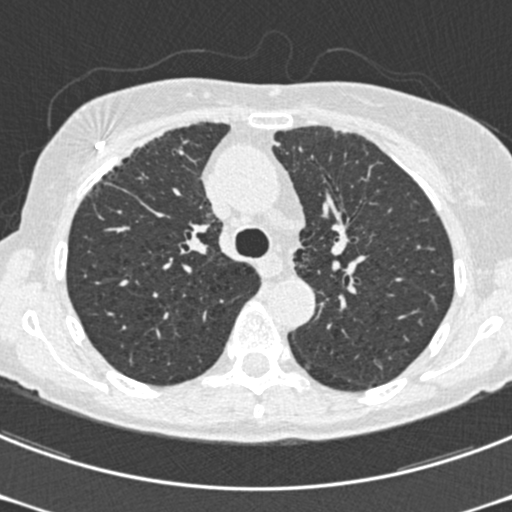
One axial slice (326 of 489, counting up from the lowest) of a chest CT acquired at 120 kVp with the B30f kernel; the image is 290 mm wide and the slice is 0.75 mm thick.
Pulmonary nodule at left=305, top=364, right=310, bottom=370 (box = the union of the readers' outlines on this slice), outlined by two of the four readers; longest diameter on this slice 3.2 mm on average over the two outlines (2.4–4.1 mm). The readers' prevailing ratings and who disagreed, for the whole nodule: texture split among the readers: 4/5 (one), 5/5 (solid) (one); margin split among the readers: 3/5 (one), 4/5 (one); sphericity split among the readers: 3/5 (ovoid) (one), 5/5 (round) (one); calcification absent, both readers agreeing; internal structure soft tissue, both readers agreeing; subtlety split among the readers: 3/5 (one), 5/5 (one); malignancy likelihood split among the readers: 2/5 (one), 3/5 (one). Scale key (1–5): texture non-solid→solid, margin indistinct→circumscribed, sphericity linear→round, subtlety extremely subtle→obvious, malignancy likelihood highly unlikely→highly suspicious of cancer. Box edges are in pixels from the top-left corner of the image.